Chest CT, axial plane, 120 kVp, kernel D. Slice 100/290 from the bottom of the scan; thickness 2.00 mm; image width 332 mm.
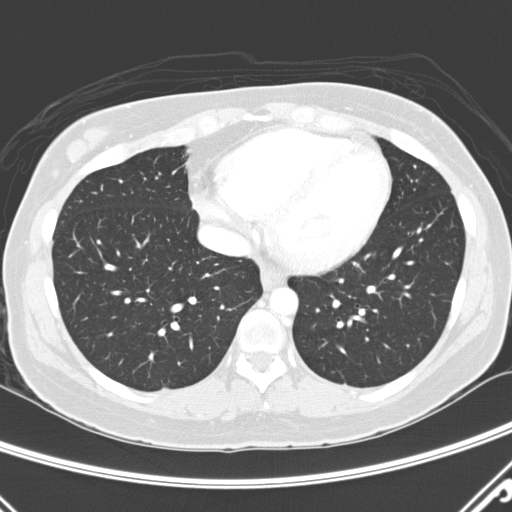
Pulmonary nodule outlined by one of the four readers; box left=161, top=387, right=169, bottom=390 (that reader's outline on this slice); longest diameter on this slice 5.3 mm. That reader's ratings, for the whole nodule: texture 5/5 (solid); margin 4/5; sphericity 3/5 (ovoid); calcification absent; internal structure soft tissue; subtlety 5/5; malignancy likelihood 3/5. Scale key (1–5): texture non-solid→solid, margin indistinct→circumscribed, sphericity linear→round, subtlety extremely subtle→obvious, malignancy likelihood highly unlikely→highly suspicious of cancer. Box edges are in pixels from the top-left corner of the image.